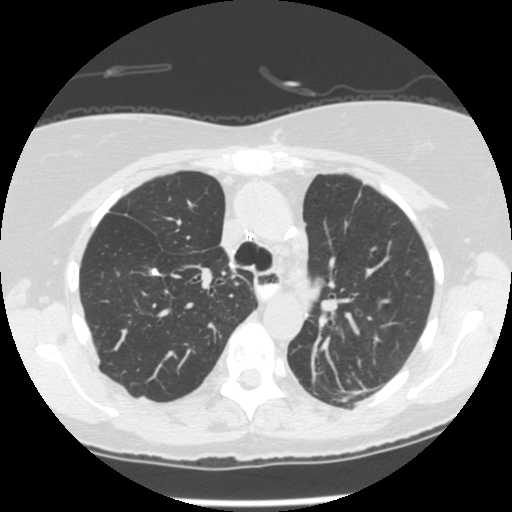
Axial chest CT slice 155 of 241 (counted from the lowest slice); 1.25 mm thick, image width 312 mm. Pulmonary nodule, outlined by three of the four readers. Box on this slice left=150, top=267, right=161, bottom=277, the union of the readers' outlines on this slice; median longest diameter on this slice 6.6 mm (readers' outlines 6.6–6.8 mm). Ratings, median across the readers with their spread, for the whole nodule: texture 5/5 (solid), all three readers agreeing; median margin 4/5 (readers ranged 4/5 to 5/5 (circumscribed)); sphericity 4/5 at the median of three readers, spread 3/5 (ovoid) to 4/5; calcification: solid calcification (two), absent (one); internal structure soft tissue, all three readers agreeing; subtlety 4/5 at the median of three readers, spread 3–5; malignancy likelihood 1/5 at the median of three readers, spread 1–2. Scale key (1–5): texture non-solid→solid, margin indistinct→circumscribed, sphericity linear→round, subtlety extremely subtle→obvious, malignancy likelihood highly unlikely→highly suspicious of cancer. Box edges are in pixels from the top-left corner of the image.
Acquired at 120 kVp and reconstructed with the STANDARD kernel.